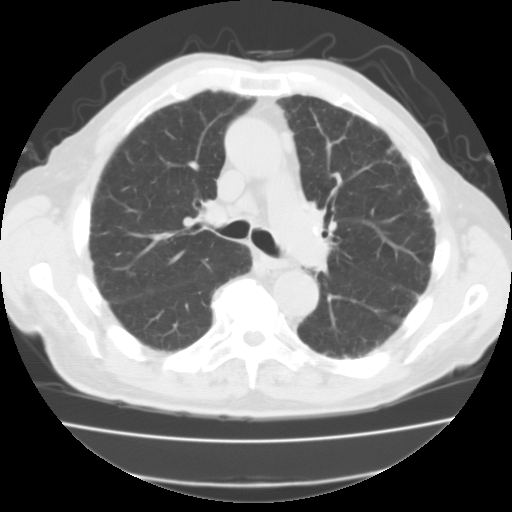
Axial chest CT slice 65 of 111 (counted from the lowest slice); 3.00 mm thick, image width 366 mm. Pulmonary nodule outlined by all four readers, two of them on this slice; box left=392, top=315, right=400, bottom=323 (the union of the readers' outlines on this slice); median longest diameter on this slice 6.5 mm (readers' outlines 5.9–7.1 mm). Median ratings and the readers' spread, for the whole nodule: texture 5/5 (solid), all four readers agreeing; margin 5/5 (circumscribed) from all four readers; sphericity 5/5 (round), all four readers agreeing; calcification solid calcification from all four readers; internal structure soft tissue, all four readers agreeing; subtlety 5/5, all four readers agreeing; malignancy likelihood 1/5 from all four readers. Scale key (1–5): texture non-solid→solid, margin indistinct→circumscribed, sphericity linear→round, subtlety extremely subtle→obvious, malignancy likelihood highly unlikely→highly suspicious of cancer. Box edges are in pixels from the top-left corner of the image.
Scan settings: 135 kVp, FC01 reconstruction kernel.